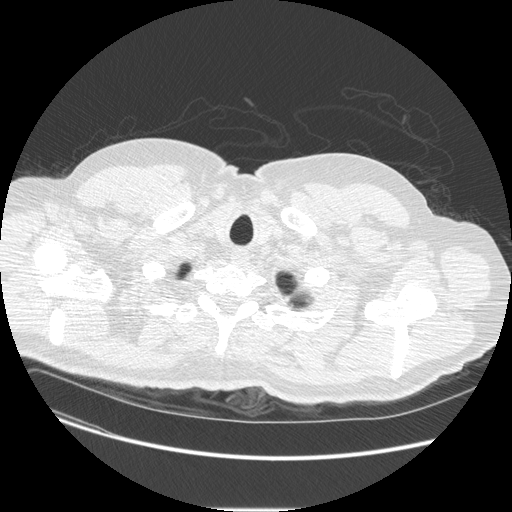
Axial slice 440 of 461 of a chest CT (slice 1 is the lowest), reconstructed with the STANDARD kernel at 120 kVp; 1.25 mm slice thickness and 400 mm image width.
Pulmonary nodule at left=284, top=296, right=291, bottom=302 (box = that reader's outline on this slice), outlined by one of the four readers; longest diameter on this slice 5.9 mm. That reader's ratings, for the whole nodule: texture 5/5 (solid); margin 4/5; sphericity 4/5; calcification absent; internal structure soft tissue; subtlety 5/5; malignancy likelihood 3/5. Scale key (1–5): texture non-solid→solid, margin indistinct→circumscribed, sphericity linear→round, subtlety extremely subtle→obvious, malignancy likelihood highly unlikely→highly suspicious of cancer. Box edges are in pixels from the top-left corner of the image.